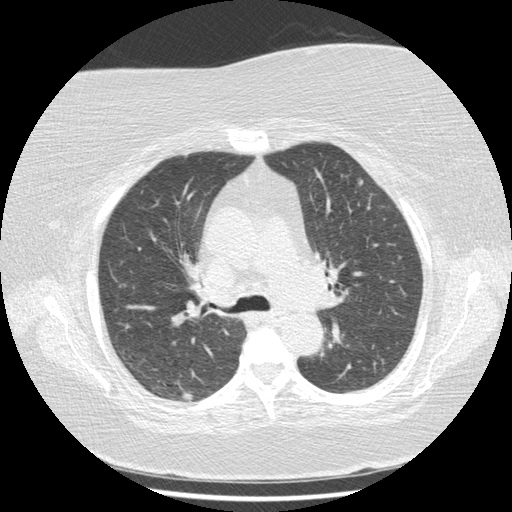
Axial chest CT slice 287 of 417 (counted from the lowest slice); tube voltage 120 kVp, convolution kernel STANDARD; slices 1.25 mm thick, image width 360 mm.
Three pulmonary nodules on this slice, listed from the image's left to its right. (1) Pulmonary nodule, outlined by one of the four readers. Box on this slice left=184, top=155, right=188, bottom=159, that reader's outline on this slice; longest diameter on this slice 4.0 mm. That reader's ratings, for the whole nodule: texture 5/5 (solid); margin 5/5 (circumscribed); sphericity 4/5; calcification absent; internal structure soft tissue; subtlety 5/5; malignancy likelihood 3/5. (2) Pulmonary nodule outlined by all four readers; box left=180, top=392, right=194, bottom=401 (the union of the readers' outlines on this slice); median longest diameter on this slice 8.6 mm (readers' outlines 6.6–10.5 mm). Median ratings and the readers' spread, for the whole nodule: texture 5/5 (solid) from all four readers; margin 5/5 (circumscribed) at the median of four readers, spread 4/5 to 5/5 (circumscribed); sphericity 4.5/5 at the median of four readers, spread 3/5 (ovoid) to 5/5 (round); calcification absent from all four readers; internal structure soft tissue from all four readers; subtlety 4.5/5 at the median of four readers, spread 3–5; median malignancy likelihood 3.5/5 (readers ranged 2–4). (3) Pulmonary nodule, outlined by three of the four readers, two of them on this slice. Box on this slice left=396, top=256, right=402, bottom=260, the union of the readers' outlines on this slice; median longest diameter on this slice 3.6 mm (readers' outlines 3.1–4.1 mm). Ratings, median across the readers with their spread, for the whole nodule: texture 5/5 (solid) at the median of three readers, spread 4/5 to 5/5 (solid); margin 4/5 at the median of three readers, spread 4/5 to 5/5 (circumscribed); sphericity 4/5 at the median of three readers, spread 4/5 to 5/5 (round); calcification absent from all three readers; internal structure soft tissue from all three readers; median subtlety 4/5 (readers ranged 4–5); median malignancy likelihood 3/5 (readers ranged 2–3). Scale key (1–5): texture non-solid→solid, margin indistinct→circumscribed, sphericity linear→round, subtlety extremely subtle→obvious, malignancy likelihood highly unlikely→highly suspicious of cancer. Box edges are in pixels from the top-left corner of the image.